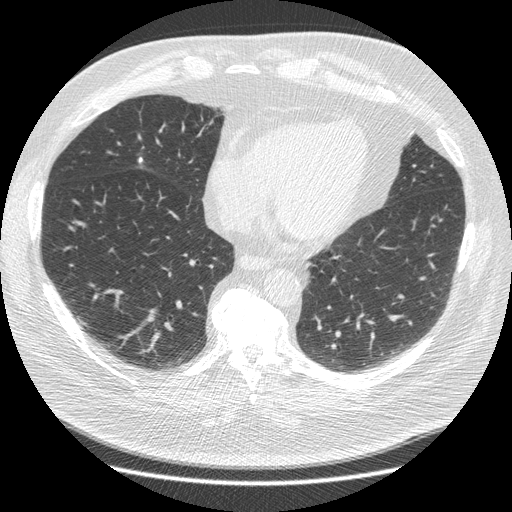
One axial slice (141 of 426, counting up from the lowest) of a chest CT acquired at 120 kVp with the STANDARD kernel; the image is 380 mm wide and the slice is 1.25 mm thick.
Pulmonary nodule at left=137, top=156, right=143, bottom=164 (box = the union of the readers' outlines on this slice), outlined by all four readers; longest diameter on this slice 4.7–6.3 mm across the four outlines. The readers' ratings, as ranges where they differ, for the whole nodule: texture 5/5 (solid), all four readers agreeing; margin 5/5 (circumscribed) from all four readers; sphericity from 4/5 to 5/5 (round) across the four readers; calcification solid calcification, all four readers agreeing; internal structure soft tissue from all four readers; subtlety 5/5, all four readers agreeing; malignancy likelihood 1/5, all four readers agreeing. Scale key (1–5): texture non-solid→solid, margin indistinct→circumscribed, sphericity linear→round, subtlety extremely subtle→obvious, malignancy likelihood highly unlikely→highly suspicious of cancer. Box edges are in pixels from the top-left corner of the image.